Axial chest CT slice 53 of 126 (counted from the lowest slice); tube voltage 135 kVp, convolution kernel FC01; slices 3.00 mm thick, image width 381 mm.
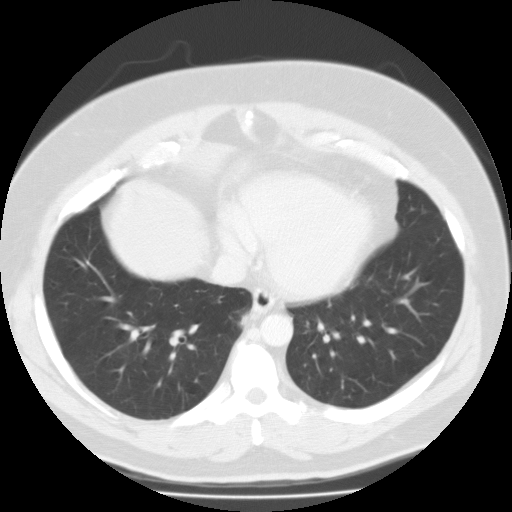
None of the four readers outlined a nodule of 3 mm or more on this slice.